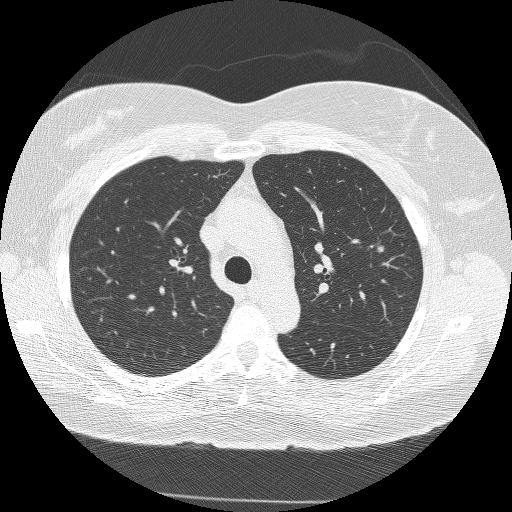
One axial slice (182 of 245, counting up from the lowest) of a chest CT acquired at 120 kVp with the BONE kernel; the image is 340 mm wide and the slice is 1.25 mm thick.
Pulmonary nodule, outlined by all four readers. Box on this slice left=375, top=241, right=385, bottom=253, the union of the readers' outlines on this slice; median longest diameter on this slice 6.0 mm (readers' outlines 5.4–8.6 mm). Ratings, median across the readers with their spread, for the whole nodule: median texture 5/5 (solid) (readers ranged 4/5 to 5/5 (solid)); median margin 3.5/5 (readers ranged 3/5 to 4/5); sphericity 3.5/5 at the median of four readers, spread 3/5 (ovoid) to 5/5 (round); calcification absent, all four readers agreeing; internal structure soft tissue from all four readers; subtlety 5/5 from all four readers; malignancy likelihood 5/5, all four readers agreeing. Scale key (1–5): texture non-solid→solid, margin indistinct→circumscribed, sphericity linear→round, subtlety extremely subtle→obvious, malignancy likelihood highly unlikely→highly suspicious of cancer. Box edges are in pixels from the top-left corner of the image.